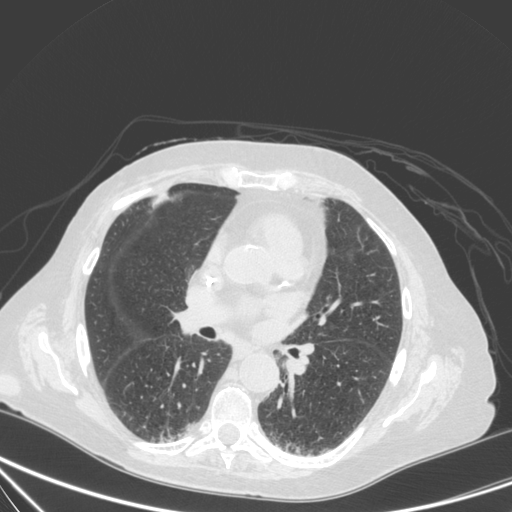
Axial chest CT slice 172 of 350 (counted from the lowest slice); tube voltage 120 kVp, convolution kernel C; slices 1.50 mm thick, image width 371 mm.
Pulmonary nodule at left=153, top=194, right=168, bottom=206 (box = that reader's outline on this slice), outlined by one of the four readers; longest diameter on this slice 13.1 mm. That reader's ratings, for the whole nodule: texture 5/5 (solid); margin 4/5; sphericity 2/5; calcification absent; internal structure soft tissue; subtlety 5/5; malignancy likelihood 4/5. Scale key (1–5): texture non-solid→solid, margin indistinct→circumscribed, sphericity linear→round, subtlety extremely subtle→obvious, malignancy likelihood highly unlikely→highly suspicious of cancer. Box edges are in pixels from the top-left corner of the image.